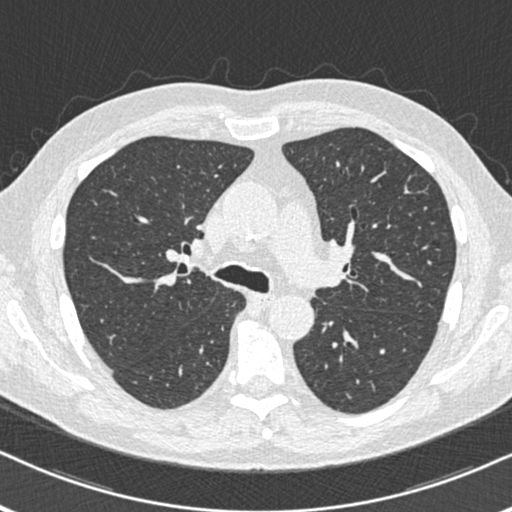
Axial slice 286 of 455 of a chest CT (slice 1 is the lowest), reconstructed with the B30f kernel at 120 kVp; 0.75 mm slice thickness and 324 mm image width.
No nodule 3 mm or larger was outlined here by any reader.